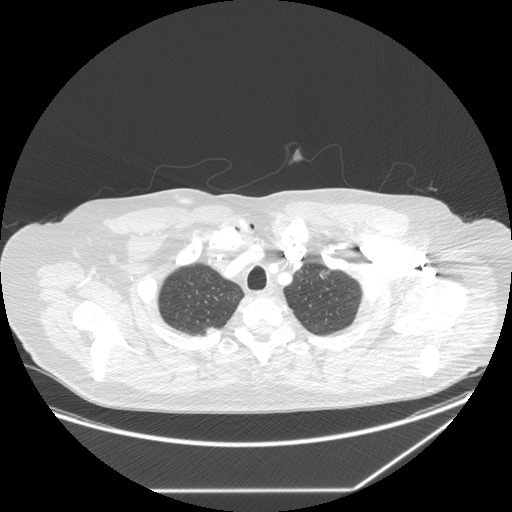
Chest CT, axial plane, 120 kVp, kernel STANDARD. Slice 224/258 from the bottom of the scan; thickness 1.25 mm; image width 440 mm.
Pulmonary nodule at left=319, top=271, right=329, bottom=280 (box = the one reader's outline on this slice), outlined by all four readers, one of them on this slice; longest diameter on this slice 10.3 mm. Median ratings and the readers' spread, for the whole nodule: texture 5/5 (solid), all four readers agreeing; margin 4.5/5 at the median of four readers, spread 4/5 to 5/5 (circumscribed); median sphericity 3.5/5 (readers ranged 3/5 (ovoid) to 5/5 (round)); calcification absent from all four readers; internal structure soft tissue, all four readers agreeing; median subtlety 5/5 (readers ranged 4–5); median malignancy likelihood 3.5/5 (readers ranged 3–4). Scale key (1–5): texture non-solid→solid, margin indistinct→circumscribed, sphericity linear→round, subtlety extremely subtle→obvious, malignancy likelihood highly unlikely→highly suspicious of cancer. Box edges are in pixels from the top-left corner of the image.